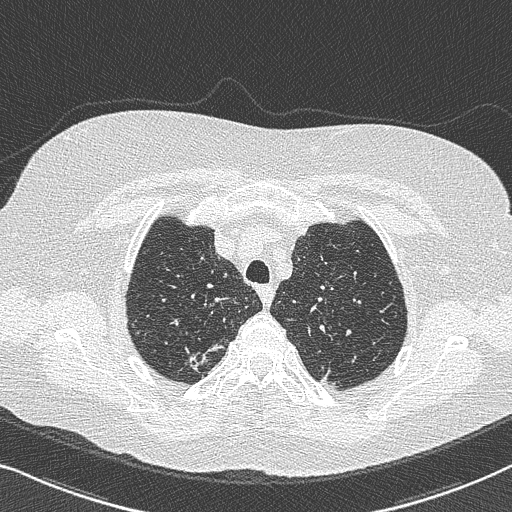
One axial slice (597 of 733, counting up from the lowest) of a chest CT acquired at 120 kVp with the B50f kernel; the image is 326 mm wide and the slice is 0.60 mm thick.
Pulmonary nodule, outlined by all four readers, two of them on this slice. Box on this slice left=187, top=353, right=207, bottom=373, the union of the readers' outlines on this slice; longest diameter on this slice 11.4 mm on average over the two outlines (9.1–13.8 mm). Ratings, by the readers' most common answer with dissent counted, for the whole nodule: most readers (three of four) put texture at 5/5 (solid), others 4/5 (one); margin 3/5 by two of four readers; the rest gave 1/5 (indistinct) (one), 4/5 (one); sphericity 3/5 (ovoid) by two of four readers; the rest gave 2/5 (one), 5/5 (round) (one); calcification absent, all four readers agreeing; internal structure soft tissue from all four readers; subtlety 5/5 by three of four readers; the rest gave 4/5 (one); most readers (three of four) put malignancy likelihood at 4/5, others 5/5 (one). Scale key (1–5): texture non-solid→solid, margin indistinct→circumscribed, sphericity linear→round, subtlety extremely subtle→obvious, malignancy likelihood highly unlikely→highly suspicious of cancer. Box edges are in pixels from the top-left corner of the image.